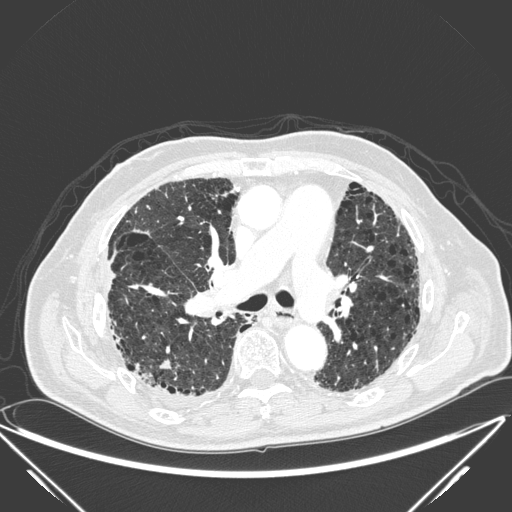
Axial slice 137 of 278 of a chest CT (slice 1 is the lowest), reconstructed with the D kernel at 120 kVp; 1.00 mm slice thickness and 416 mm image width.
Pulmonary nodule at left=158, top=359, right=171, bottom=370 (box = the union of the readers' outlines on this slice), outlined by all four readers; longest diameter on this slice 8.1–11.5 mm across the four outlines. The readers' ratings, as ranges where they differ, for the whole nodule: texture 5/5 (solid), all four readers agreeing; margin from 1/5 (indistinct) to 5/5 (circumscribed) across the four readers; sphericity from 2/5 to 5/5 (round) across the four readers; calcification absent, all four readers agreeing; internal structure soft tissue, all four readers agreeing; subtlety from 4/5 to 5/5 across the four readers; malignancy likelihood rated between 3 and 5 out of 5 by the four readers. Scale key (1–5): texture non-solid→solid, margin indistinct→circumscribed, sphericity linear→round, subtlety extremely subtle→obvious, malignancy likelihood highly unlikely→highly suspicious of cancer. Box edges are in pixels from the top-left corner of the image.